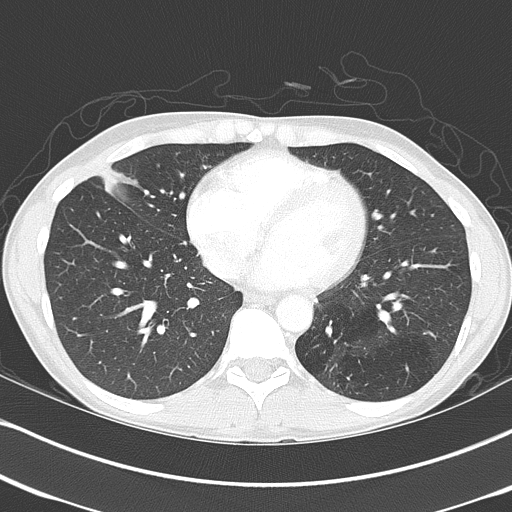
Axial slice 166 of 368 of a chest CT (slice 1 is the lowest), reconstructed with the B70f kernel at 120 kVp; 2.00 mm slice thickness and 319 mm image width.
Pulmonary nodule, outlined by all four readers. Box on this slice left=98, top=165, right=145, bottom=204, the union of the readers' outlines on this slice; longest diameter on this slice 8.9–31.1 mm across the four outlines. Ratings across the readers, for the whole nodule: texture 5/5 (solid), all four readers agreeing; margin from 2/5 to 5/5 (circumscribed) across the four readers; sphericity from 2/5 to 3/5 (ovoid) across the four readers; calcification split among the readers: laminated calcification (one), absent (one), popcorn calcification (one), non-central calcification (one); internal structure soft tissue, all four readers agreeing; subtlety 5/5, all four readers agreeing; malignancy likelihood 1–5/5 (the readers disagree). Scale key (1–5): texture non-solid→solid, margin indistinct→circumscribed, sphericity linear→round, subtlety extremely subtle→obvious, malignancy likelihood highly unlikely→highly suspicious of cancer. Box edges are in pixels from the top-left corner of the image.